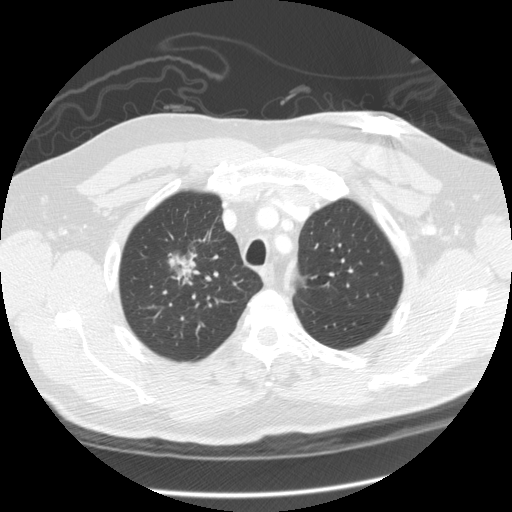
Axial chest CT slice 250 of 305 (counted from the lowest slice); tube voltage 120 kVp, convolution kernel STANDARD; slices 1.25 mm thick, image width 375 mm.
Pulmonary nodule outlined by three of the four readers; box left=167, top=249, right=201, bottom=286 (the union of the readers' outlines on this slice); longest diameter on this slice 27.5 mm on average over the three outlines (23.4–30.1 mm). Ratings, by the readers' most common answer with dissent counted, for the whole nodule: texture split among the readers: 3/5 (part-solid) (one), 4/5 (one), 5/5 (solid) (one); margin split among the readers: 1/5 (indistinct) (one), 3/5 (one), 4/5 (one); sphericity 3/5 (ovoid) by two of three readers; the rest gave 2/5 (one); calcification absent from all three readers; internal structure soft tissue from all three readers; subtlety 5/5 from all three readers; malignancy likelihood 5/5 from all three readers. Scale key (1–5): texture non-solid→solid, margin indistinct→circumscribed, sphericity linear→round, subtlety extremely subtle→obvious, malignancy likelihood highly unlikely→highly suspicious of cancer. Box edges are in pixels from the top-left corner of the image.